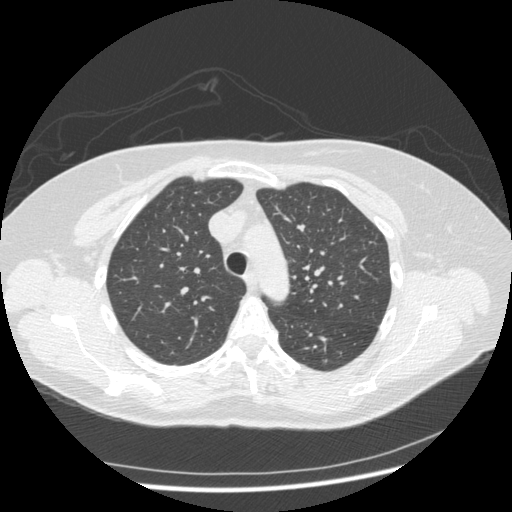
Axial chest CT slice 325 of 436 (counted from the lowest slice); 1.25 mm thick, image width 360 mm. Pulmonary nodule, outlined by all four readers, one of them on this slice. Box on this slice left=162, top=206, right=173, bottom=214, the one reader's outline on this slice; longest diameter on this slice 8.6 mm. Ratings, by the readers' most common answer with dissent counted, for the whole nodule: texture 1/5 (non-solid) by three of four readers; the rest gave 3/5 (part-solid) (one); margin split among the readers: 1/5 (indistinct) (one), 2/5 (one), 3/5 (one), 4/5 (one); sphericity 3/5 (ovoid) by two of four readers; the rest gave 4/5 (one), 5/5 (round) (one); calcification absent from all four readers; internal structure soft tissue, all four readers agreeing; subtlety 1/5 by two of four readers; the rest gave 2/5 (one), 3/5 (one); malignancy likelihood 3/5 by three of four readers; the rest gave 2/5 (one). Scale key (1–5): texture non-solid→solid, margin indistinct→circumscribed, sphericity linear→round, subtlety extremely subtle→obvious, malignancy likelihood highly unlikely→highly suspicious of cancer. Box edges are in pixels from the top-left corner of the image.
Acquired at 120 kVp and reconstructed with the STANDARD kernel.